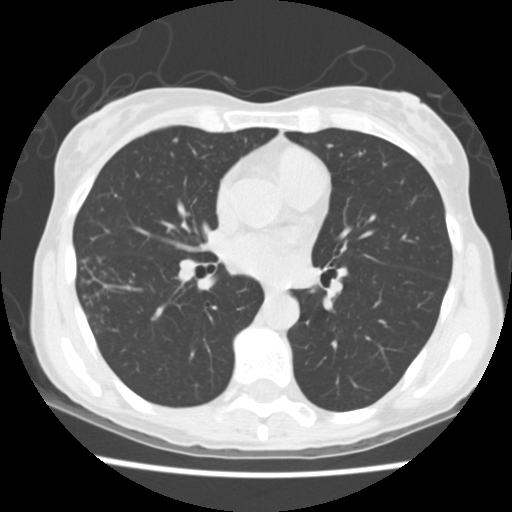
Chest CT, axial plane, 120 kVp, kernel STANDARD. Slice 83/163 from the bottom of the scan; thickness 2.50 mm; image width 300 mm.
Pulmonary nodule at left=172, top=138, right=179, bottom=142 (box = that reader's outline on this slice), outlined by one of the four readers; longest diameter on this slice 4.5 mm. That reader's ratings, for the whole nodule: texture 5/5 (solid); margin 5/5 (circumscribed); sphericity 4/5; calcification absent; internal structure soft tissue; subtlety 4/5; malignancy likelihood 2/5. Scale key (1–5): texture non-solid→solid, margin indistinct→circumscribed, sphericity linear→round, subtlety extremely subtle→obvious, malignancy likelihood highly unlikely→highly suspicious of cancer. Box edges are in pixels from the top-left corner of the image.